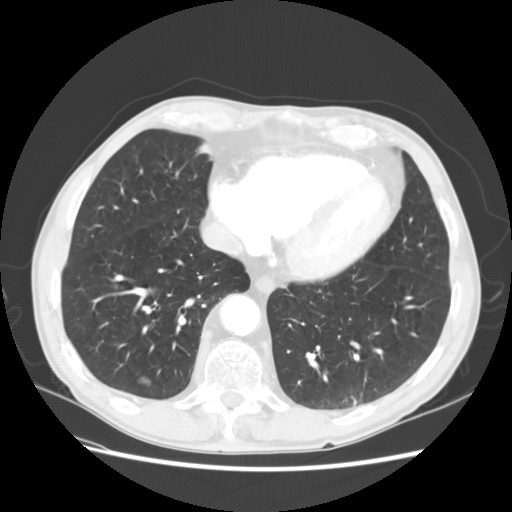
Axial chest CT slice 54 of 147 (counted from the lowest slice); 2.50 mm thick, image width 360 mm. Pulmonary nodule at left=138, top=376, right=151, bottom=386 (box = that reader's outline on this slice), outlined by one of the four readers; longest diameter on this slice 10.4 mm. Ratings by that reader, for the whole nodule: texture 1/5 (non-solid); margin 2/5; sphericity 5/5 (round); calcification absent; internal structure soft tissue; subtlety 1/5; malignancy likelihood 2/5. Scale key (1–5): texture non-solid→solid, margin indistinct→circumscribed, sphericity linear→round, subtlety extremely subtle→obvious, malignancy likelihood highly unlikely→highly suspicious of cancer. Box edges are in pixels from the top-left corner of the image.
Tube voltage 120 kVp; convolution kernel STANDARD.